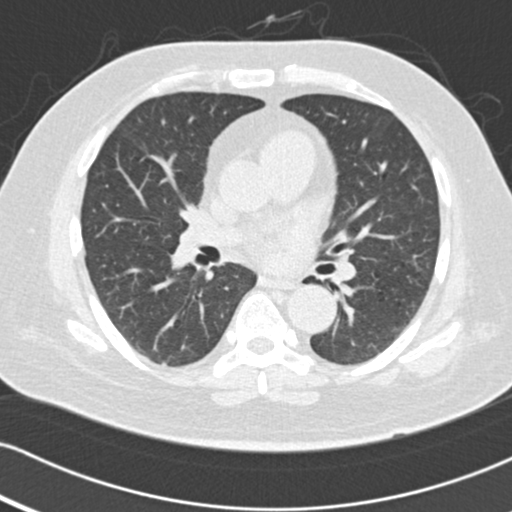
This is axial slice 85 of 157 (slice 1 is the lowest) of a chest CT; the image is 320 mm wide and the slice is 2.00 mm thick. Pulmonary nodule outlined by one of the four readers; box left=162, top=362, right=166, bottom=366 (that reader's outline on this slice); longest diameter on this slice 3.5 mm. Ratings by that reader, for the whole nodule: texture 5/5 (solid); margin 5/5 (circumscribed); sphericity 5/5 (round); calcification absent; internal structure soft tissue; subtlety 4/5; malignancy likelihood 3/5. Scale key (1–5): texture non-solid→solid, margin indistinct→circumscribed, sphericity linear→round, subtlety extremely subtle→obvious, malignancy likelihood highly unlikely→highly suspicious of cancer. Box edges are in pixels from the top-left corner of the image.
Scan settings: 120 kVp, B30f reconstruction kernel.